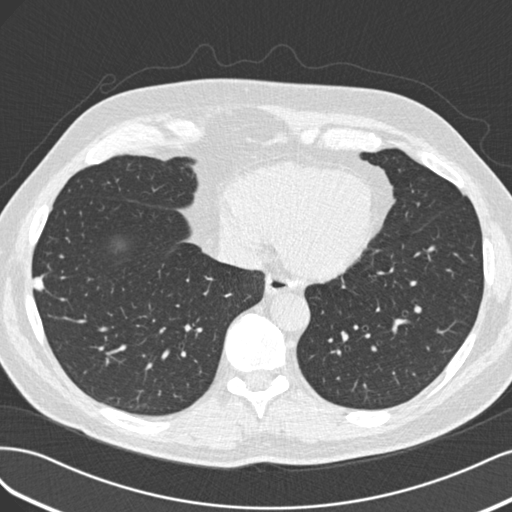
Axial chest CT slice 64 of 193 (counted from the lowest slice); tube voltage 120 kVp, convolution kernel B30f; slices 2.00 mm thick, image width 360 mm.
Pulmonary nodule, outlined by three of the four readers. Box on this slice left=32, top=275, right=45, bottom=292, the union of the readers' outlines on this slice; median longest diameter on this slice 12.0 mm (readers' outlines 11.0–12.6 mm). Ratings, median across the readers with their spread, for the whole nodule: texture 5/5 (solid) at the median of three readers, spread 4/5 to 5/5 (solid); median margin 5/5 (circumscribed) (readers ranged 4/5 to 5/5 (circumscribed)); sphericity 4/5 at the median of three readers, spread 4/5 to 5/5 (round); calcification: absent (two), central calcification (one); internal structure soft tissue from all three readers; subtlety 5/5 at the median of three readers, spread 4–5; malignancy likelihood 3/5 at the median of three readers, spread 1–4. Scale key (1–5): texture non-solid→solid, margin indistinct→circumscribed, sphericity linear→round, subtlety extremely subtle→obvious, malignancy likelihood highly unlikely→highly suspicious of cancer. Box edges are in pixels from the top-left corner of the image.